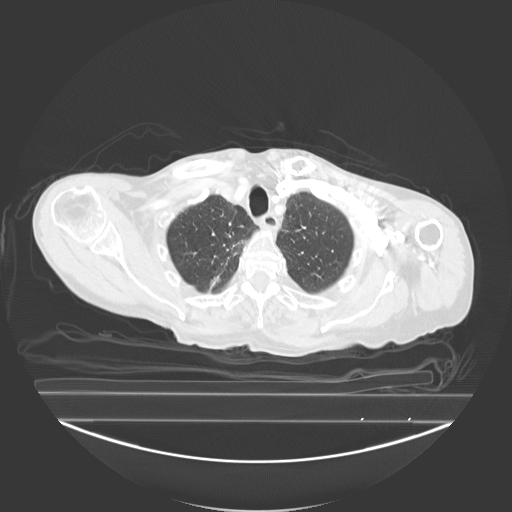
Axial chest CT slice 226 of 278 (counted from the lowest slice); 3.00 mm thick, image width 500 mm. Pulmonary nodule at left=211, top=276, right=221, bottom=287 (box = the union of the readers' outlines on this slice), outlined by all four readers, three of them on this slice; longest diameter on this slice 10.5–12.2 mm across the three outlines. Ratings across the readers, for the whole nodule: texture from 4/5 to 5/5 (solid) across the four readers; margin from 2/5 to 4/5 across the four readers; sphericity from 3/5 (ovoid) to 5/5 (round) across the four readers; calcification absent from all four readers; internal structure soft tissue, all four readers agreeing; subtlety from 4/5 to 5/5 across the four readers; malignancy likelihood 2–4/5 (the readers disagree). Scale key (1–5): texture non-solid→solid, margin indistinct→circumscribed, sphericity linear→round, subtlety extremely subtle→obvious, malignancy likelihood highly unlikely→highly suspicious of cancer. Box edges are in pixels from the top-left corner of the image.
Tube voltage 130 kVp; convolution kernel B40s.